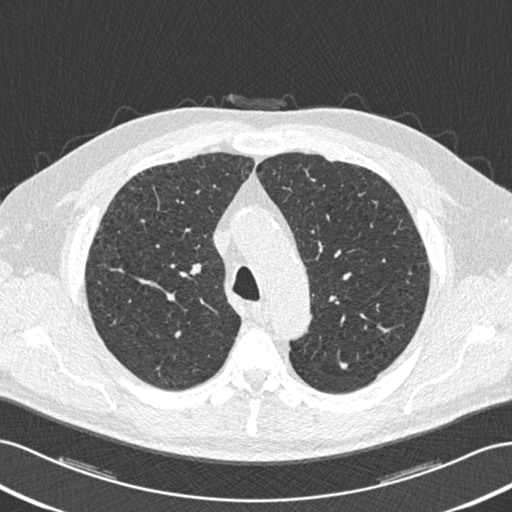
Slice 389/506 of a chest CT, counting up from the lowest; image width 358 mm, slice thickness 0.75 mm. Two pulmonary nodules on this slice, listed from the image's left to its right. (1) Pulmonary nodule, outlined by one of the four readers. Box on this slice left=190, top=263, right=202, bottom=275, that reader's outline on this slice; longest diameter on this slice 10.5 mm. That reader's ratings, for the whole nodule: texture 5/5 (solid); margin 4/5; sphericity 2/5; calcification absent; internal structure soft tissue; subtlety 2/5; malignancy likelihood 3/5. (2) Pulmonary nodule, outlined by two of the four readers. Box on this slice left=339, top=360, right=349, bottom=370, the union of the readers' outlines on this slice; the two outlines give a longest diameter on this slice between 5.5 and 7.8 mm. The readers' ratings, as ranges where they differ, for the whole nodule: texture 5/5 (solid), both readers agreeing; margin from 4/5 to 5/5 (circumscribed) across the two readers; sphericity from 3/5 (ovoid) to 4/5 across the two readers; calcification absent, both readers agreeing; internal structure soft tissue from both readers; subtlety 3–5/5 (the readers disagree); malignancy likelihood 3/5, both readers agreeing. Scale key (1–5): texture non-solid→solid, margin indistinct→circumscribed, sphericity linear→round, subtlety extremely subtle→obvious, malignancy likelihood highly unlikely→highly suspicious of cancer. Box edges are in pixels from the top-left corner of the image.
Tube voltage 120 kVp; convolution kernel B30f.